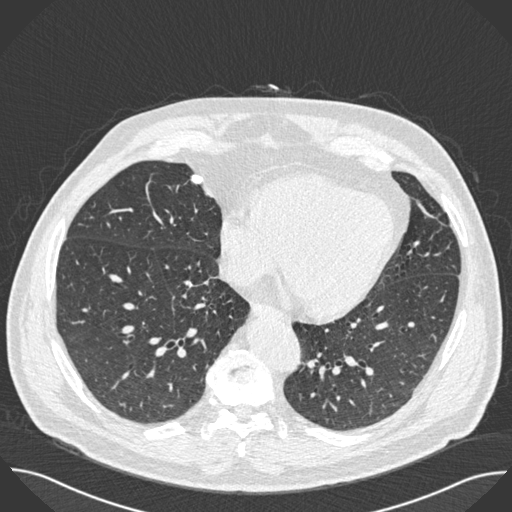
Chest CT, axial plane, 120 kVp, kernel B30f. Slice 215/493 from the bottom of the scan; thickness 0.75 mm; image width 390 mm.
Pulmonary nodule outlined by all four readers; box left=190, top=174, right=204, bottom=185 (the union of the readers' outlines on this slice); median longest diameter on this slice 9.5 mm (readers' outlines 9.3–10.2 mm). Ratings, median across the readers with their spread, for the whole nodule: texture 5/5 (solid), all four readers agreeing; margin 5/5 (circumscribed), all four readers agreeing; median sphericity 4/5 (readers ranged 3/5 (ovoid) to 4/5); calcification: solid calcification (three), central calcification (one); internal structure soft tissue, all four readers agreeing; subtlety 4.5/5 at the median of four readers, spread 4–5; malignancy likelihood 1/5 from all four readers. Scale key (1–5): texture non-solid→solid, margin indistinct→circumscribed, sphericity linear→round, subtlety extremely subtle→obvious, malignancy likelihood highly unlikely→highly suspicious of cancer. Box edges are in pixels from the top-left corner of the image.